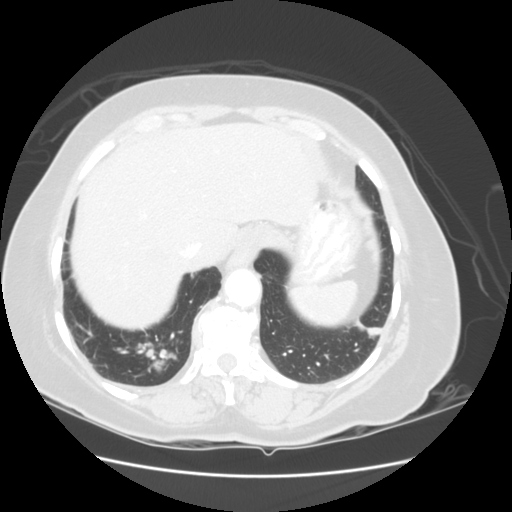
One axial slice (25 of 114, counting up from the lowest) of a chest CT acquired at 120 kVp with the STANDARD kernel; the image is 360 mm wide and the slice is 2.50 mm thick.
Pulmonary nodule outlined by two of the four readers, one of them on this slice; box left=366, top=327, right=381, bottom=335 (the one reader's outline on this slice); longest diameter on this slice 10.9 mm. Median ratings and the readers' spread, for the whole nodule: texture 5/5 (solid) from both readers; margin 4/5, both readers agreeing; sphericity 3/5 (ovoid), both readers agreeing; calcification absent, both readers agreeing; internal structure soft tissue, both readers agreeing; subtlety 5/5 from both readers; malignancy likelihood 5/5 from both readers. Scale key (1–5): texture non-solid→solid, margin indistinct→circumscribed, sphericity linear→round, subtlety extremely subtle→obvious, malignancy likelihood highly unlikely→highly suspicious of cancer. Box edges are in pixels from the top-left corner of the image.